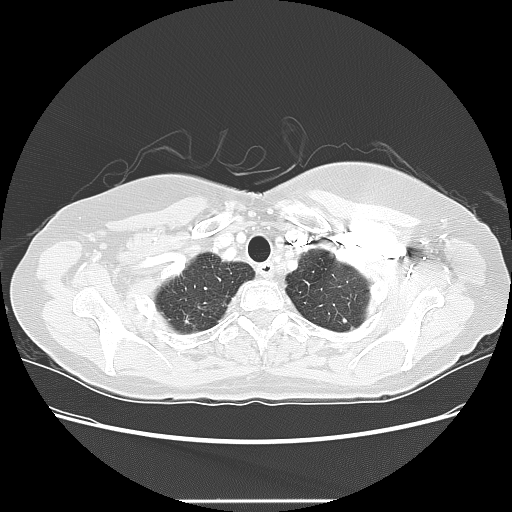
One axial slice (120 of 130, counting up from the lowest) of a chest CT acquired at 120 kVp with the LUNG kernel; the image is 360 mm wide and the slice is 2.50 mm thick.
Pulmonary nodule outlined by one of the four readers; box left=343, top=318, right=347, bottom=323 (that reader's outline on this slice); longest diameter on this slice 4.1 mm. Ratings by that reader, for the whole nodule: texture 5/5 (solid); margin 5/5 (circumscribed); sphericity 5/5 (round); calcification solid calcification; internal structure soft tissue; subtlety 4/5; malignancy likelihood 1/5. Scale key (1–5): texture non-solid→solid, margin indistinct→circumscribed, sphericity linear→round, subtlety extremely subtle→obvious, malignancy likelihood highly unlikely→highly suspicious of cancer. Box edges are in pixels from the top-left corner of the image.